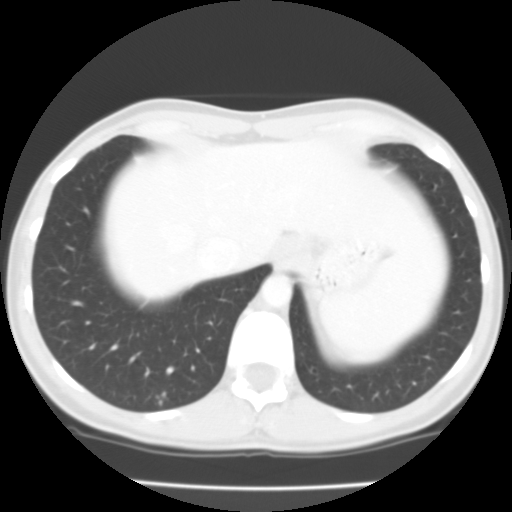
Chest CT, axial plane, 135 kVp, kernel FC01. Slice 25/111 from the bottom of the scan; thickness 3.00 mm; image width 298 mm.
Pulmonary nodule outlined by all four readers, three of them on this slice; box left=156, top=396, right=164, bottom=406 (the union of the readers' outlines on this slice); median longest diameter on this slice 6.3 mm (readers' outlines 4.5–6.5 mm). Median ratings and the readers' spread, for the whole nodule: median texture 3.5/5 (readers ranged 3/5 (part-solid) to 5/5 (solid)); median margin 3/5 (readers ranged 1/5 (indistinct) to 3/5); sphericity 2.5/5 at the median of four readers, spread 2/5 to 3/5 (ovoid); calcification absent, all four readers agreeing; internal structure soft tissue from all four readers; subtlety 5/5 at the median of four readers, spread 4–5; median malignancy likelihood 3/5 (readers ranged 3–4). Scale key (1–5): texture non-solid→solid, margin indistinct→circumscribed, sphericity linear→round, subtlety extremely subtle→obvious, malignancy likelihood highly unlikely→highly suspicious of cancer. Box edges are in pixels from the top-left corner of the image.